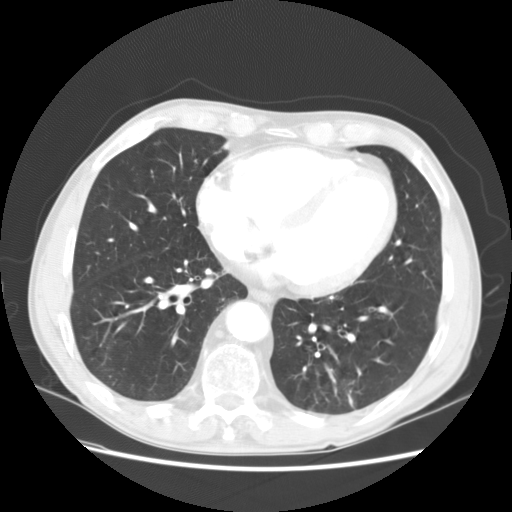
One axial slice (62 of 147, counting up from the lowest) of a chest CT acquired at 120 kVp with the STANDARD kernel; the image is 360 mm wide and the slice is 2.50 mm thick.
Pulmonary nodule, outlined by all four readers, one of them on this slice. Box on this slice left=349, top=397, right=355, bottom=407, the one reader's outline on this slice; longest diameter on this slice 7.9 mm. The readers' prevailing ratings and who disagreed, for the whole nodule: most readers (three of four) put texture at 5/5 (solid), others 3/5 (part-solid) (one); margin 4/5 by two of four readers; the rest gave 2/5 (one), 5/5 (circumscribed) (one); sphericity 5/5 (round) by two of four readers; the rest gave 3/5 (ovoid) (one), 4/5 (one); calcification absent from all four readers; internal structure soft tissue, all four readers agreeing; subtlety 5/5 from all four readers; malignancy likelihood split among the readers: 3/5 (two), 5/5 (two). Scale key (1–5): texture non-solid→solid, margin indistinct→circumscribed, sphericity linear→round, subtlety extremely subtle→obvious, malignancy likelihood highly unlikely→highly suspicious of cancer. Box edges are in pixels from the top-left corner of the image.